Axial slice 79 of 241 of a chest CT (slice 1 is the lowest), reconstructed with the BONE kernel at 120 kVp; 1.25 mm slice thickness and 312 mm image width.
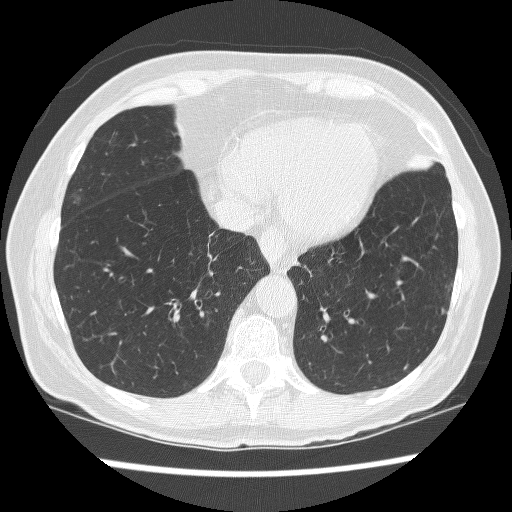
Pulmonary nodule, outlined by two of the four readers. Box on this slice left=440, top=306, right=446, bottom=315, the union of the readers' outlines on this slice; median longest diameter on this slice 5.1 mm (readers' outlines 4.4–5.8 mm). Median ratings and the readers' spread, for the whole nodule: median texture 3.5/5 (readers ranged 3/5 (part-solid) to 4/5); margin 3.5/5 at the median of two readers, spread 2/5 to 5/5 (circumscribed); sphericity 3/5 (ovoid), both readers agreeing; calcification absent, both readers agreeing; internal structure soft tissue, both readers agreeing; median subtlety 2.5/5 (readers ranged 2–3); median malignancy likelihood 2.5/5 (readers ranged 2–3). Scale key (1–5): texture non-solid→solid, margin indistinct→circumscribed, sphericity linear→round, subtlety extremely subtle→obvious, malignancy likelihood highly unlikely→highly suspicious of cancer. Box edges are in pixels from the top-left corner of the image.